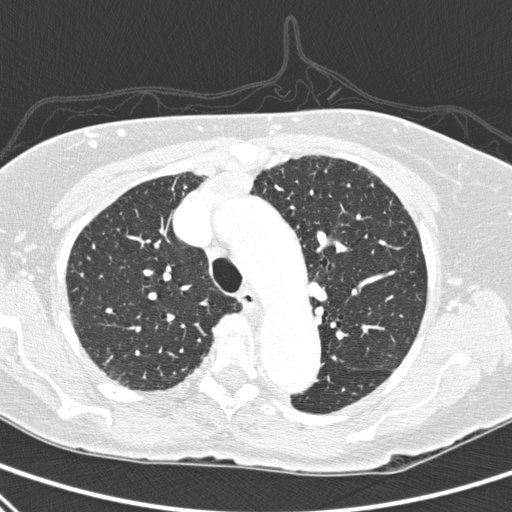
One axial slice (232 of 310, counting up from the lowest) of a chest CT acquired at 120 kVp with the D kernel; the image is 329 mm wide and the slice is 1.00 mm thick.
The readers outlined no nodule of 3 mm or more on this slice.